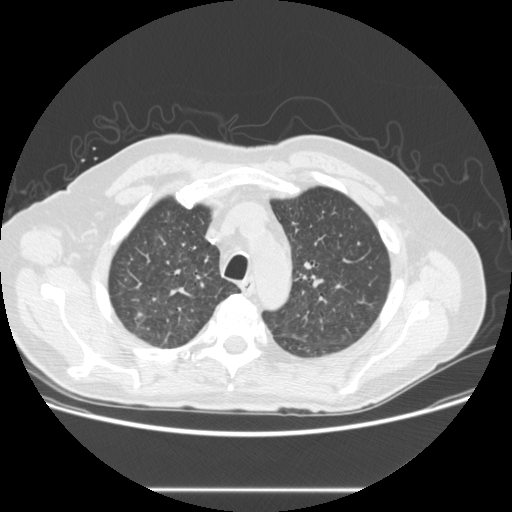
Slice 205/273 of a chest CT, counting up from the lowest; image width 379 mm, slice thickness 1.25 mm. Pulmonary nodule outlined by all four readers; box left=137, top=312, right=143, bottom=319 (the union of the readers' outlines on this slice); longest diameter on this slice 4.7 mm on average over the four outlines (4.0–5.3 mm). Ratings, by the readers' most common answer with dissent counted, for the whole nodule: texture split among the readers: 4/5 (two), 5/5 (solid) (two); margin 4/5 by two of four readers; the rest gave 2/5 (one), 3/5 (one); sphericity split among the readers: 3/5 (ovoid) (two), 4/5 (two); calcification absent, all four readers agreeing; internal structure soft tissue, all four readers agreeing; most readers (three of four) put subtlety at 4/5, others 3/5 (one); malignancy likelihood 3/5 by two of four readers; the rest gave 4/5 (one), 5/5 (one). Scale key (1–5): texture non-solid→solid, margin indistinct→circumscribed, sphericity linear→round, subtlety extremely subtle→obvious, malignancy likelihood highly unlikely→highly suspicious of cancer. Box edges are in pixels from the top-left corner of the image.
Acquired at 120 kVp and reconstructed with the STANDARD kernel.